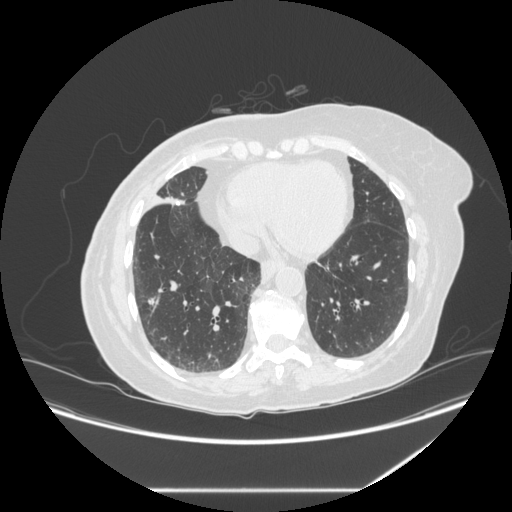
This is axial slice 118 of 281 (slice 1 is the lowest) of a chest CT; the image is 418 mm wide and the slice is 1.25 mm thick. Pulmonary nodule outlined by all four readers; box left=147, top=297, right=155, bottom=305 (the union of the readers' outlines on this slice); longest diameter on this slice 6.3 mm on average over the four outlines (5.5–7.0 mm). The readers' prevailing ratings and who disagreed, for the whole nodule: texture 5/5 (solid), all four readers agreeing; margin 5/5 (circumscribed), all four readers agreeing; sphericity split among the readers: 4/5 (two), 5/5 (round) (two); calcification solid calcification by three of four readers, absent (one); internal structure soft tissue from all four readers; subtlety 4/5 by three of four readers; the rest gave 5/5 (one); most readers (three of four) put malignancy likelihood at 1/5, others 3/5 (one). Scale key (1–5): texture non-solid→solid, margin indistinct→circumscribed, sphericity linear→round, subtlety extremely subtle→obvious, malignancy likelihood highly unlikely→highly suspicious of cancer. Box edges are in pixels from the top-left corner of the image.
Tube voltage 120 kVp; convolution kernel STANDARD.